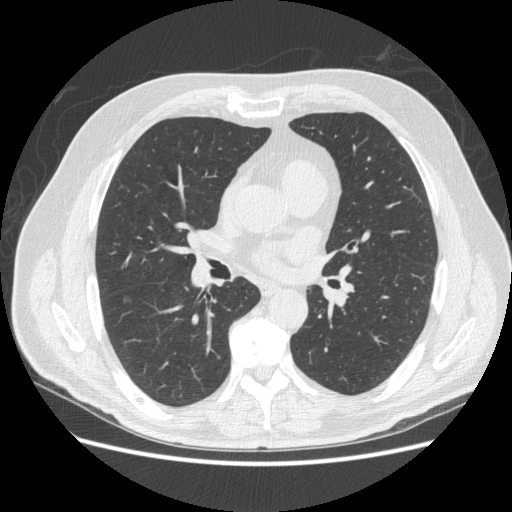
One axial slice (261 of 503, counting up from the lowest) of a chest CT acquired at 120 kVp with the STANDARD kernel; the image is 380 mm wide and the slice is 1.25 mm thick.
Pulmonary nodule at left=122, top=294, right=132, bottom=305 (box = the union of the readers' outlines on this slice), outlined by three of the four readers; median longest diameter on this slice 7.9 mm (readers' outlines 6.4–9.3 mm). Ratings, median across the readers with their spread, for the whole nodule: texture 1/5 (non-solid) at the median of three readers, spread 1/5 (non-solid) to 4/5; median margin 2/5 (readers ranged 2/5 to 4/5); sphericity 4/5 at the median of three readers, spread 3/5 (ovoid) to 4/5; calcification absent from all three readers; internal structure soft tissue from all three readers; subtlety 2/5 at the median of three readers, spread 1–4; median malignancy likelihood 3/5 (readers ranged 3–4). Scale key (1–5): texture non-solid→solid, margin indistinct→circumscribed, sphericity linear→round, subtlety extremely subtle→obvious, malignancy likelihood highly unlikely→highly suspicious of cancer. Box edges are in pixels from the top-left corner of the image.